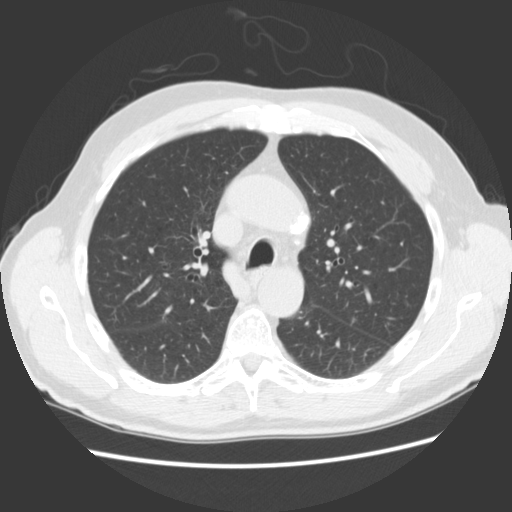
Chest CT, axial plane, 120 kVp, kernel STANDARD. Slice 110/157 from the bottom of the scan; thickness 2.50 mm; image width 360 mm.
Pulmonary nodule, outlined by two of the four readers. Box on this slice left=352, top=318, right=356, bottom=322, the union of the readers' outlines on this slice; longest diameter on this slice 3.5 mm on average over the two outlines (3.5 mm). The readers' prevailing ratings and who disagreed, for the whole nodule: texture split among the readers: 1/5 (non-solid) (one), 4/5 (one); margin 2/5, both readers agreeing; sphericity split among the readers: 2/5 (one), 5/5 (round) (one); calcification absent from both readers; internal structure soft tissue from both readers; subtlety split among the readers: 1/5 (one), 2/5 (one); malignancy likelihood split among the readers: 1/5 (one), 2/5 (one). Scale key (1–5): texture non-solid→solid, margin indistinct→circumscribed, sphericity linear→round, subtlety extremely subtle→obvious, malignancy likelihood highly unlikely→highly suspicious of cancer. Box edges are in pixels from the top-left corner of the image.